Axial slice 62 of 241 of a chest CT (slice 1 is the lowest), reconstructed with the BONE kernel at 120 kVp; 1.25 mm slice thickness and 312 mm image width.
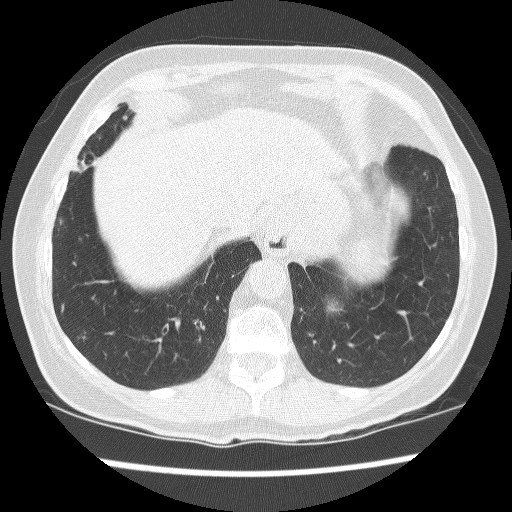
Two pulmonary nodules on this slice, listed from the image's left to its right. (1) Pulmonary nodule at left=58, top=217, right=63, bottom=225 (box = that reader's outline on this slice), outlined by one of the four readers; longest diameter on this slice 5.2 mm. Ratings by that reader, for the whole nodule: texture 1/5 (non-solid); margin 1/5 (indistinct); sphericity 4/5; calcification absent; internal structure soft tissue; subtlety 2/5; malignancy likelihood 3/5. (2) Pulmonary nodule, outlined by one of the four readers. Box on this slice left=299, top=308, right=303, bottom=311, that reader's outline on this slice; longest diameter on this slice 2.7 mm. That reader's ratings, for the whole nodule: texture 4/5; margin 2/5; sphericity 3/5 (ovoid); calcification absent; internal structure soft tissue; subtlety 3/5; malignancy likelihood 3/5. Scale key (1–5): texture non-solid→solid, margin indistinct→circumscribed, sphericity linear→round, subtlety extremely subtle→obvious, malignancy likelihood highly unlikely→highly suspicious of cancer. Box edges are in pixels from the top-left corner of the image.